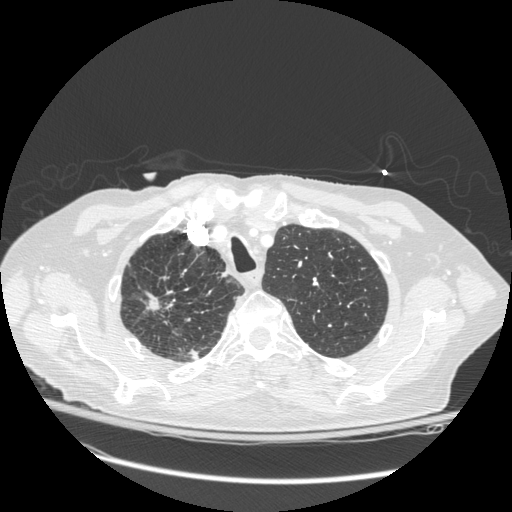
Axial chest CT slice 224 of 272 (counted from the lowest slice); tube voltage 120 kVp, convolution kernel STANDARD; slices 1.25 mm thick, image width 380 mm.
Pulmonary nodule, outlined by all four readers. Box on this slice left=145, top=291, right=161, bottom=312, the union of the readers' outlines on this slice; the four outlines give a longest diameter on this slice between 8.7 and 16.9 mm. The readers' ratings, as ranges where they differ, for the whole nodule: texture 5/5 (solid) from all four readers; margin from 3/5 to 5/5 (circumscribed) across the four readers; sphericity from 3/5 (ovoid) to 4/5 across the four readers; calcification absent, all four readers agreeing; internal structure soft tissue, all four readers agreeing; subtlety 5/5 from all four readers; malignancy likelihood rated between 4 and 5 out of 5 by the four readers. Scale key (1–5): texture non-solid→solid, margin indistinct→circumscribed, sphericity linear→round, subtlety extremely subtle→obvious, malignancy likelihood highly unlikely→highly suspicious of cancer. Box edges are in pixels from the top-left corner of the image.